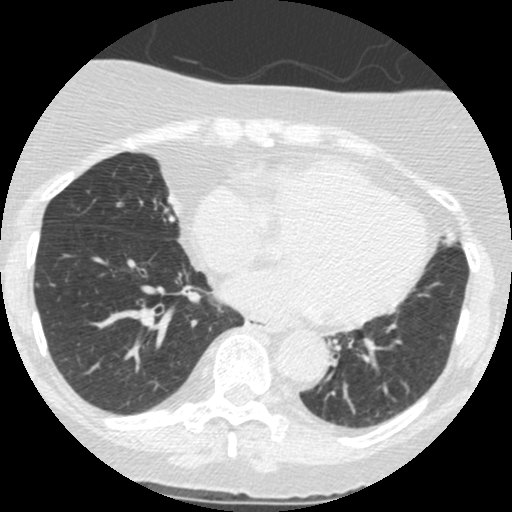
Chest CT, axial plane, 120 kVp, kernel STANDARD. Slice 143/426 from the bottom of the scan; thickness 1.25 mm; image width 280 mm.
Pulmonary nodule, outlined by one of the four readers. Box on this slice left=35, top=284, right=38, bottom=289, that reader's outline on this slice; longest diameter on this slice 3.2 mm. That reader's ratings, for the whole nodule: texture 5/5 (solid); margin 5/5 (circumscribed); sphericity 4/5; calcification absent; internal structure soft tissue; subtlety 3/5; malignancy likelihood 2/5. Scale key (1–5): texture non-solid→solid, margin indistinct→circumscribed, sphericity linear→round, subtlety extremely subtle→obvious, malignancy likelihood highly unlikely→highly suspicious of cancer. Box edges are in pixels from the top-left corner of the image.